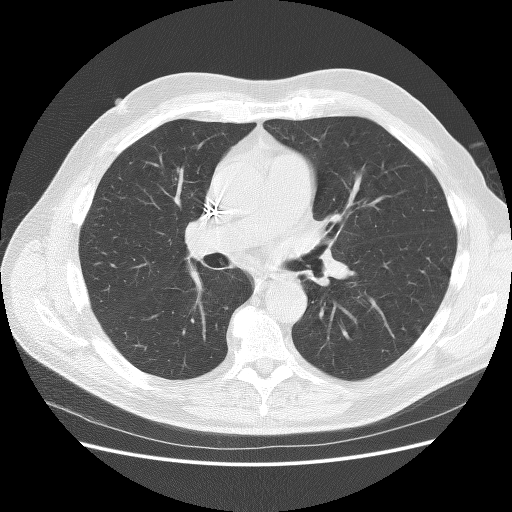
Axial chest CT slice 89 of 137 (counted from the lowest slice); tube voltage 140 kVp, convolution kernel BONE; slices 2.50 mm thick, image width 370 mm.
No nodule 3 mm or larger was outlined here by any reader.